One axial slice (208 of 280, counting up from the lowest) of a chest CT acquired at 120 kVp with the D kernel; the image is 289 mm wide and the slice is 1.00 mm thick.
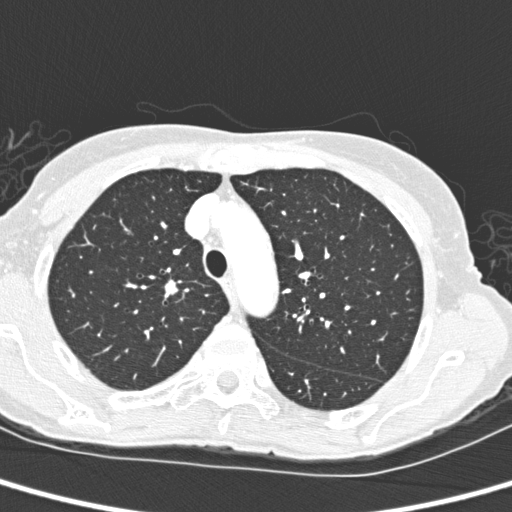
Pulmonary nodule, outlined by all four readers. Box on this slice left=164, top=278, right=178, bottom=298, the union of the readers' outlines on this slice; median longest diameter on this slice 10.1 mm (readers' outlines 8.1–12.2 mm). Median ratings and the readers' spread, for the whole nodule: texture 5/5 (solid) at the median of four readers, spread 4/5 to 5/5 (solid); margin 4.5/5 at the median of four readers, spread 4/5 to 5/5 (circumscribed); sphericity 4.5/5 at the median of four readers, spread 3/5 (ovoid) to 5/5 (round); calcification absent from all four readers; internal structure soft tissue, all four readers agreeing; median subtlety 4.5/5 (readers ranged 4–5); malignancy likelihood 4.5/5 at the median of four readers, spread 2–5. Scale key (1–5): texture non-solid→solid, margin indistinct→circumscribed, sphericity linear→round, subtlety extremely subtle→obvious, malignancy likelihood highly unlikely→highly suspicious of cancer. Box edges are in pixels from the top-left corner of the image.